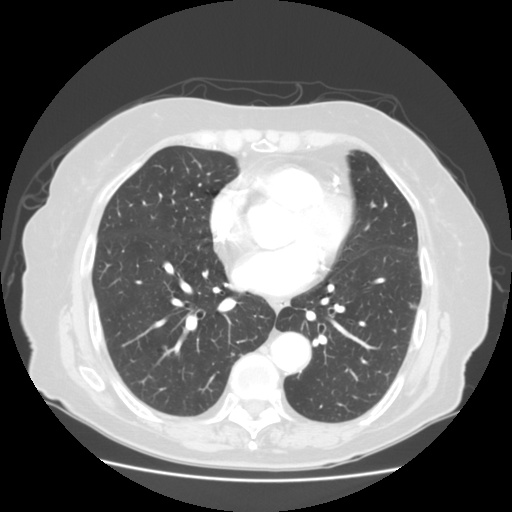
Slice 50/119 of a chest CT, counting up from the lowest; image width 360 mm, slice thickness 2.50 mm. Pulmonary nodule outlined by two of the four readers; box left=409, top=303, right=416, bottom=310 (the union of the readers' outlines on this slice); median longest diameter on this slice 5.3 mm (readers' outlines 5.0–5.7 mm). Ratings, median across the readers with their spread, for the whole nodule: texture 3.5/5 at the median of two readers, spread 2/5 to 5/5 (solid); margin 3/5 at the median of two readers, spread 2/5 to 4/5; sphericity 3.5/5 at the median of two readers, spread 3/5 (ovoid) to 4/5; calcification absent from both readers; internal structure soft tissue from both readers; subtlety 3.5/5 at the median of two readers, spread 3–4; median malignancy likelihood 2.5/5 (readers ranged 2–3). Scale key (1–5): texture non-solid→solid, margin indistinct→circumscribed, sphericity linear→round, subtlety extremely subtle→obvious, malignancy likelihood highly unlikely→highly suspicious of cancer. Box edges are in pixels from the top-left corner of the image.
Tube voltage 120 kVp; convolution kernel STANDARD.